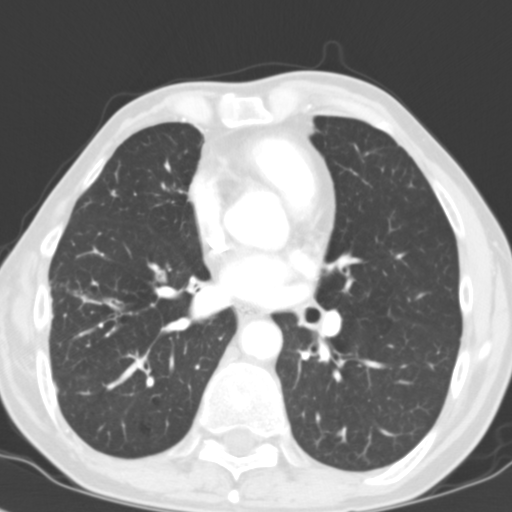
Chest CT, axial plane, 120 kVp, kernel B31f. Slice 58/116 from the bottom of the scan; thickness 3.00 mm; image width 280 mm.
Pulmonary nodule outlined by one of the four readers; box left=336, top=426, right=347, bottom=437 (that reader's outline on this slice); longest diameter on this slice 8.5 mm. Ratings by that reader, for the whole nodule: texture 4/5; margin 4/5; sphericity 4/5; calcification absent; internal structure soft tissue; subtlety 4/5; malignancy likelihood 4/5. Scale key (1–5): texture non-solid→solid, margin indistinct→circumscribed, sphericity linear→round, subtlety extremely subtle→obvious, malignancy likelihood highly unlikely→highly suspicious of cancer. Box edges are in pixels from the top-left corner of the image.